Chest CT, axial plane, 135 kVp, kernel FC01. Slice 51/119 from the bottom of the scan; thickness 3.00 mm; image width 328 mm.
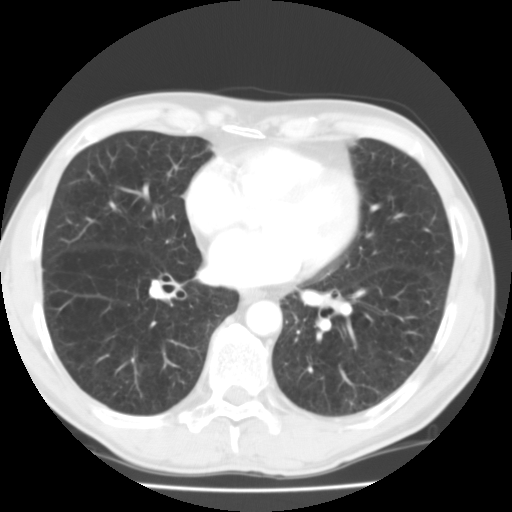
The readers outlined no nodule of 3 mm or more on this slice.